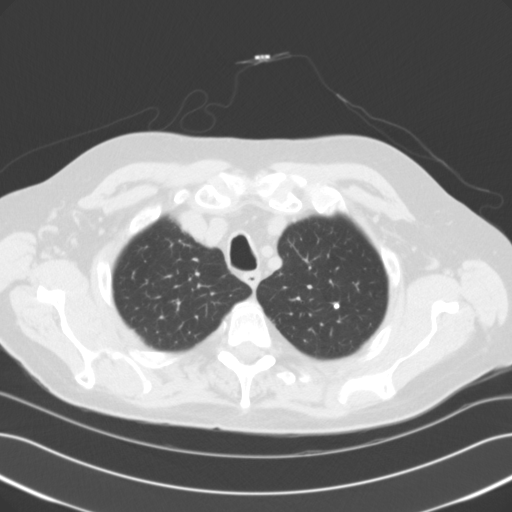
Axial chest CT slice 101 of 118 (counted from the lowest slice); tube voltage 120 kVp, convolution kernel B31f; slices 3.00 mm thick, image width 362 mm.
Pulmonary nodule outlined by three of the four readers; box left=333, top=302, right=340, bottom=310 (the union of the readers' outlines on this slice); longest diameter on this slice 5.1 mm on average over the three outlines (4.5–6.0 mm). Ratings, by the readers' most common answer with dissent counted, for the whole nodule: texture 5/5 (solid), all three readers agreeing; most readers (two of three) put margin at 5/5 (circumscribed), others 4/5 (one); sphericity 5/5 (round), all three readers agreeing; calcification solid calcification by two of three readers, central calcification (one); internal structure soft tissue from all three readers; most readers (two of three) put subtlety at 5/5, others 3/5 (one); malignancy likelihood 1/5, all three readers agreeing. Scale key (1–5): texture non-solid→solid, margin indistinct→circumscribed, sphericity linear→round, subtlety extremely subtle→obvious, malignancy likelihood highly unlikely→highly suspicious of cancer. Box edges are in pixels from the top-left corner of the image.